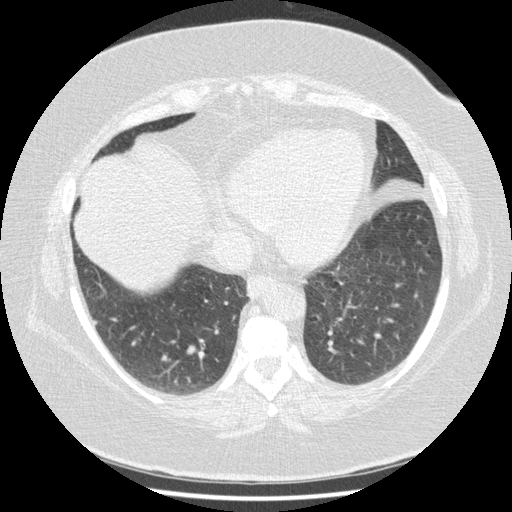
Chest CT, axial plane, 120 kVp, kernel STANDARD. Slice 148/417 from the bottom of the scan; thickness 1.25 mm; image width 360 mm.
Pulmonary nodule outlined by one of the four readers; box left=93, top=320, right=97, bottom=325 (that reader's outline on this slice); longest diameter on this slice 4.1 mm. Ratings by that reader, for the whole nodule: texture 5/5 (solid); margin 5/5 (circumscribed); sphericity 4/5; calcification absent; internal structure soft tissue; subtlety 5/5; malignancy likelihood 3/5. Scale key (1–5): texture non-solid→solid, margin indistinct→circumscribed, sphericity linear→round, subtlety extremely subtle→obvious, malignancy likelihood highly unlikely→highly suspicious of cancer. Box edges are in pixels from the top-left corner of the image.